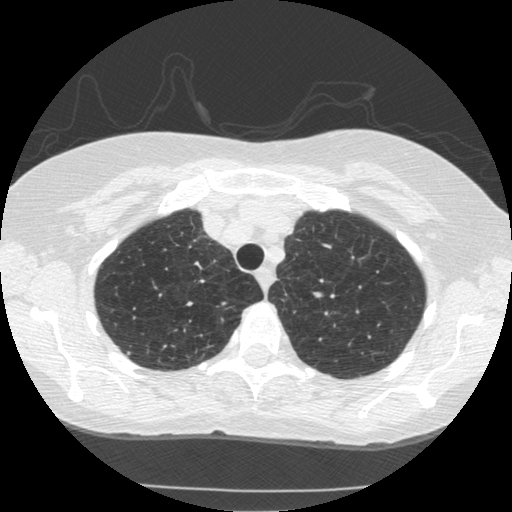
Axial slice 410 of 519 of a chest CT (slice 1 is the lowest), reconstructed with the STANDARD kernel at 120 kVp; 1.25 mm slice thickness and 330 mm image width.
Pulmonary nodule, outlined by one of the four readers. Box on this slice left=127, top=351, right=131, bottom=355, that reader's outline on this slice; longest diameter on this slice 3.2 mm. That reader's ratings, for the whole nodule: texture 5/5 (solid); margin 5/5 (circumscribed); sphericity 4/5; calcification absent; internal structure soft tissue; subtlety 5/5; malignancy likelihood 3/5. Scale key (1–5): texture non-solid→solid, margin indistinct→circumscribed, sphericity linear→round, subtlety extremely subtle→obvious, malignancy likelihood highly unlikely→highly suspicious of cancer. Box edges are in pixels from the top-left corner of the image.